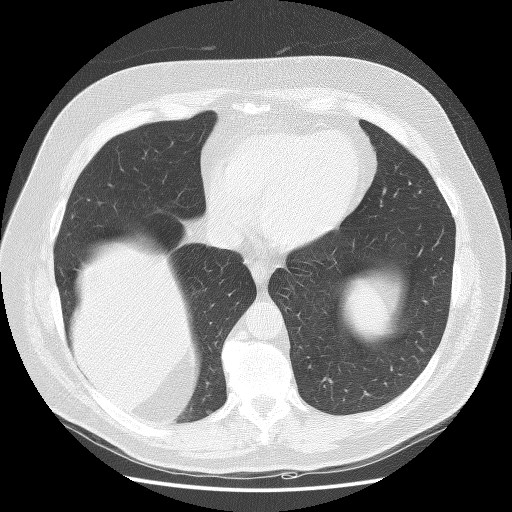
Axial slice 52 of 130 of a chest CT (slice 1 is the lowest), reconstructed with the BONE kernel at 140 kVp; 2.50 mm slice thickness and 370 mm image width.
Pulmonary nodule at left=205, top=410, right=210, bottom=414 (box = that reader's outline on this slice), outlined by one of the four readers; longest diameter on this slice 4.6 mm. That reader's ratings, for the whole nodule: texture 5/5 (solid); margin 5/5 (circumscribed); sphericity 4/5; calcification absent; internal structure soft tissue; subtlety 3/5; malignancy likelihood 3/5. Scale key (1–5): texture non-solid→solid, margin indistinct→circumscribed, sphericity linear→round, subtlety extremely subtle→obvious, malignancy likelihood highly unlikely→highly suspicious of cancer. Box edges are in pixels from the top-left corner of the image.